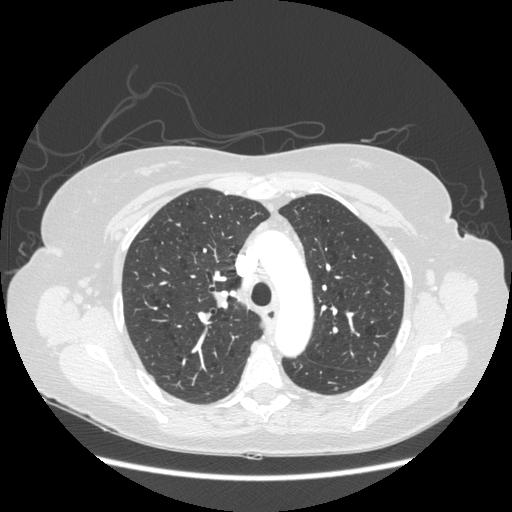
One axial slice (162 of 230, counting up from the lowest) of a chest CT acquired at 120 kVp with the STANDARD kernel; the image is 380 mm wide and the slice is 1.25 mm thick.
No nodule of 3 mm or larger was outlined by any of the four readers on this slice.